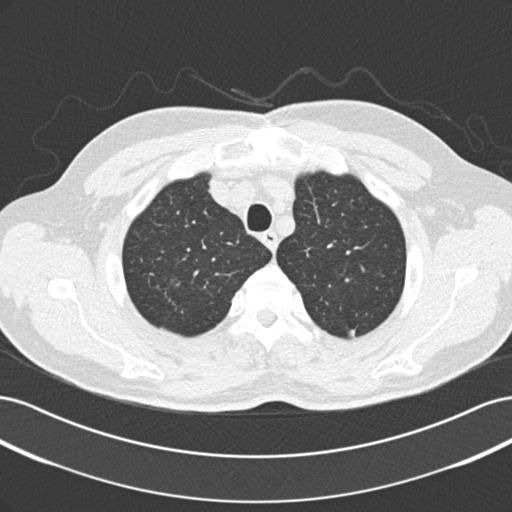
Chest CT, axial plane, 120 kVp, kernel B30f. Slice 193/229 from the bottom of the scan; thickness 2.00 mm; image width 360 mm.
Pulmonary nodule, outlined by two of the four readers. Box on this slice left=349, top=329, right=355, bottom=338, the union of the readers' outlines on this slice; median longest diameter on this slice 6.5 mm (readers' outlines 6.0–6.9 mm). Median ratings and the readers' spread, for the whole nodule: texture 5/5 (solid) from both readers; median margin 4.5/5 (readers ranged 4/5 to 5/5 (circumscribed)); sphericity 3.5/5 at the median of two readers, spread 2/5 to 5/5 (round); calcification absent from both readers; internal structure soft tissue, both readers agreeing; median subtlety 3.5/5 (readers ranged 3–4); malignancy likelihood 2.5/5 at the median of two readers, spread 2–3. Scale key (1–5): texture non-solid→solid, margin indistinct→circumscribed, sphericity linear→round, subtlety extremely subtle→obvious, malignancy likelihood highly unlikely→highly suspicious of cancer. Box edges are in pixels from the top-left corner of the image.